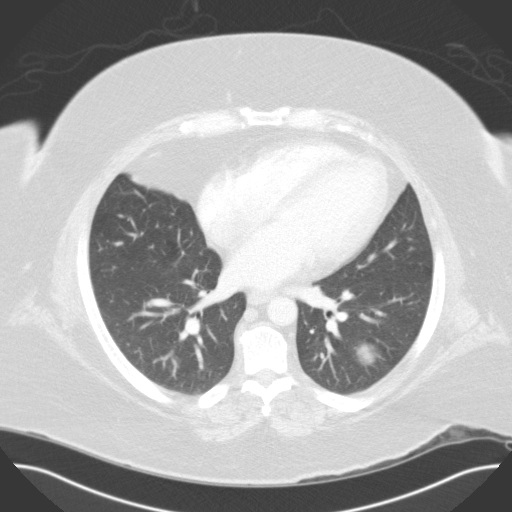
This is axial slice 69 of 117 (slice 1 is the lowest) of a chest CT; the image is 399 mm wide and the slice is 3.00 mm thick. Pulmonary nodule at left=356, top=343, right=375, bottom=365 (box = the union of the readers' outlines on this slice), outlined by two of the four readers; longest diameter on this slice 18.8 mm on average over the two outlines (18.3–19.4 mm). Ratings, by the readers' most common answer with dissent counted, for the whole nodule: texture 5/5 (solid) from both readers; margin 5/5 (circumscribed) from both readers; sphericity 5/5 (round) from both readers; calcification split among the readers: laminated calcification (one), absent (one); internal structure soft tissue, both readers agreeing; subtlety 5/5, both readers agreeing; malignancy likelihood split among the readers: 2/5 (one), 3/5 (one). Scale key (1–5): texture non-solid→solid, margin indistinct→circumscribed, sphericity linear→round, subtlety extremely subtle→obvious, malignancy likelihood highly unlikely→highly suspicious of cancer. Box edges are in pixels from the top-left corner of the image.
Tube voltage 120 kVp; convolution kernel B31f.